One axial slice (178 of 265, counting up from the lowest) of a chest CT acquired at 120 kVp with the BONE kernel; the image is 340 mm wide and the slice is 1.25 mm thick.
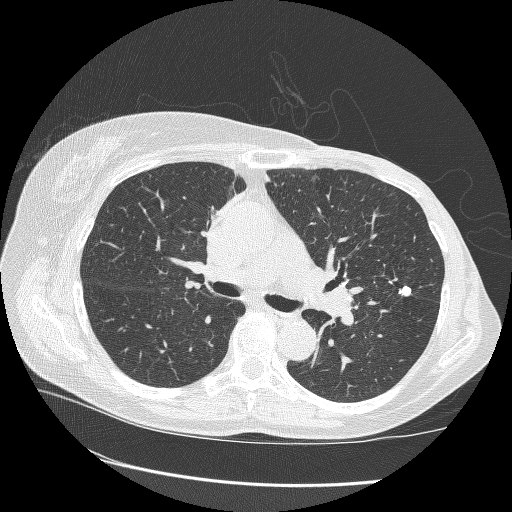
Pulmonary nodule at left=398, top=285, right=412, bottom=297 (box = the union of the readers' outlines on this slice), outlined by all four readers; the four outlines give a longest diameter on this slice between 8.5 and 9.9 mm. Ratings across the readers, for the whole nodule: texture 5/5 (solid), all four readers agreeing; margin from 4/5 to 5/5 (circumscribed) across the four readers; sphericity from 3/5 (ovoid) to 5/5 (round) across the four readers; calcification: solid calcification (three), absent (one); internal structure soft tissue from all four readers; subtlety 4–5/5 (the readers disagree); malignancy likelihood 1–4/5 (the readers disagree). Scale key (1–5): texture non-solid→solid, margin indistinct→circumscribed, sphericity linear→round, subtlety extremely subtle→obvious, malignancy likelihood highly unlikely→highly suspicious of cancer. Box edges are in pixels from the top-left corner of the image.